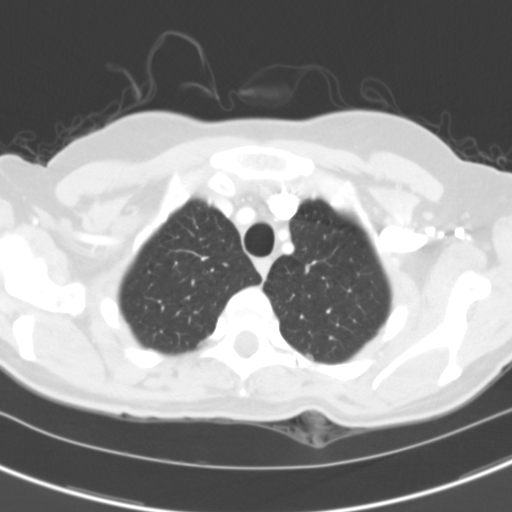
One axial slice (107 of 122, counting up from the lowest) of a chest CT acquired at 120 kVp with the B31f kernel; the image is 290 mm wide and the slice is 3.00 mm thick.
Pulmonary nodule, outlined by two of the four readers. Box on this slice left=304, top=353, right=314, bottom=361, the union of the readers' outlines on this slice; longest diameter on this slice 6.3 mm on average over the two outlines (6.0–6.6 mm). The readers' prevailing ratings and who disagreed, for the whole nodule: texture split among the readers: 3/5 (part-solid) (one), 5/5 (solid) (one); margin split among the readers: 4/5 (one), 5/5 (circumscribed) (one); sphericity split among the readers: 3/5 (ovoid) (one), 4/5 (one); calcification absent from both readers; internal structure soft tissue from both readers; subtlety split among the readers: 3/5 (one), 5/5 (one); malignancy likelihood split among the readers: 2/5 (one), 3/5 (one). Scale key (1–5): texture non-solid→solid, margin indistinct→circumscribed, sphericity linear→round, subtlety extremely subtle→obvious, malignancy likelihood highly unlikely→highly suspicious of cancer. Box edges are in pixels from the top-left corner of the image.